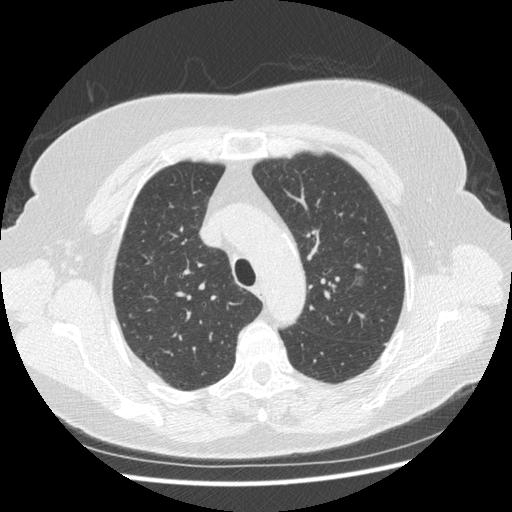
Axial chest CT slice 321 of 413 (counted from the lowest slice); 1.25 mm thick, image width 360 mm. Pulmonary nodule outlined by two of the four readers, one of them on this slice; box left=357, top=276, right=363, bottom=286 (the one reader's outline on this slice); longest diameter on this slice 7.9 mm. The readers' prevailing ratings and who disagreed, for the whole nodule: texture 1/5 (non-solid), both readers agreeing; margin split among the readers: 1/5 (indistinct) (one), 3/5 (one); sphericity split among the readers: 4/5 (one), 5/5 (round) (one); calcification absent from both readers; internal structure soft tissue from both readers; subtlety split among the readers: 1/5 (one), 4/5 (one); malignancy likelihood split among the readers: 3/5 (one), 4/5 (one). Scale key (1–5): texture non-solid→solid, margin indistinct→circumscribed, sphericity linear→round, subtlety extremely subtle→obvious, malignancy likelihood highly unlikely→highly suspicious of cancer. Box edges are in pixels from the top-left corner of the image.
Tube voltage 120 kVp; convolution kernel STANDARD.